Chest CT, axial plane, 120 kVp, kernel B30f. Slice 167/209 from the bottom of the scan; thickness 2.00 mm; image width 320 mm.
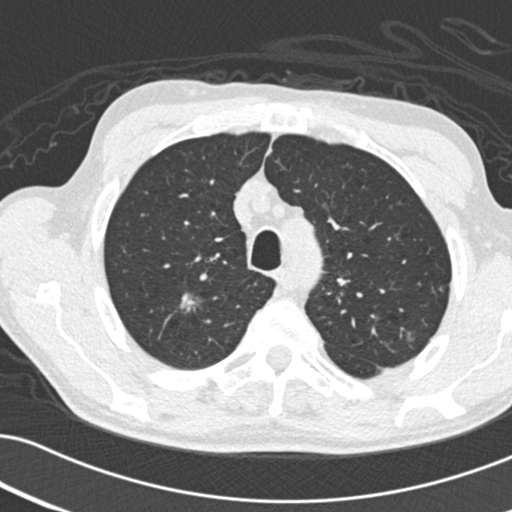
Pulmonary nodule outlined by two of the four readers; box left=178, top=292, right=203, bottom=314 (the union of the readers' outlines on this slice); longest diameter on this slice 14.3 mm on average over the two outlines (12.3–16.4 mm). The readers' prevailing ratings and who disagreed, for the whole nodule: texture split among the readers: 1/5 (non-solid) (one), 3/5 (part-solid) (one); margin split among the readers: 2/5 (one), 4/5 (one); sphericity split among the readers: 2/5 (one), 4/5 (one); calcification absent, both readers agreeing; internal structure soft tissue, both readers agreeing; subtlety split among the readers: 3/5 (one), 5/5 (one); malignancy likelihood split among the readers: 3/5 (one), 5/5 (one). Scale key (1–5): texture non-solid→solid, margin indistinct→circumscribed, sphericity linear→round, subtlety extremely subtle→obvious, malignancy likelihood highly unlikely→highly suspicious of cancer. Box edges are in pixels from the top-left corner of the image.